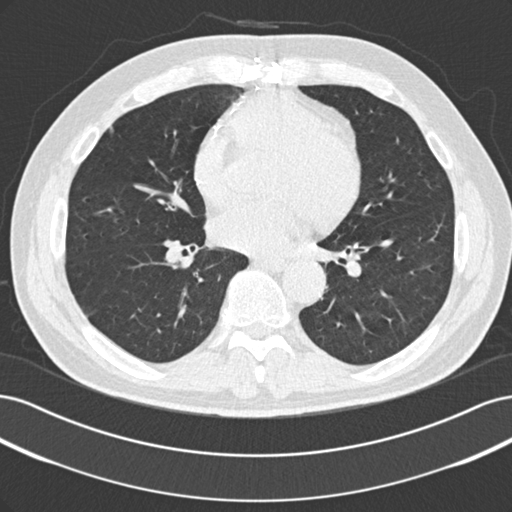
Chest CT, axial plane, 120 kVp, kernel B30f. Slice 116/229 from the bottom of the scan; thickness 2.00 mm; image width 360 mm.
Pulmonary nodule at left=109, top=126, right=115, bottom=134 (box = that reader's outline on this slice), outlined by one of the four readers; longest diameter on this slice 5.7 mm. That reader's ratings, for the whole nodule: texture 5/5 (solid); margin 5/5 (circumscribed); sphericity 4/5; calcification absent; internal structure soft tissue; subtlety 3/5; malignancy likelihood 3/5. Scale key (1–5): texture non-solid→solid, margin indistinct→circumscribed, sphericity linear→round, subtlety extremely subtle→obvious, malignancy likelihood highly unlikely→highly suspicious of cancer. Box edges are in pixels from the top-left corner of the image.